Axial chest CT slice 58 of 162 (counted from the lowest slice); tube voltage 120 kVp, convolution kernel BONE; slices 1.25 mm thick, image width 360 mm.
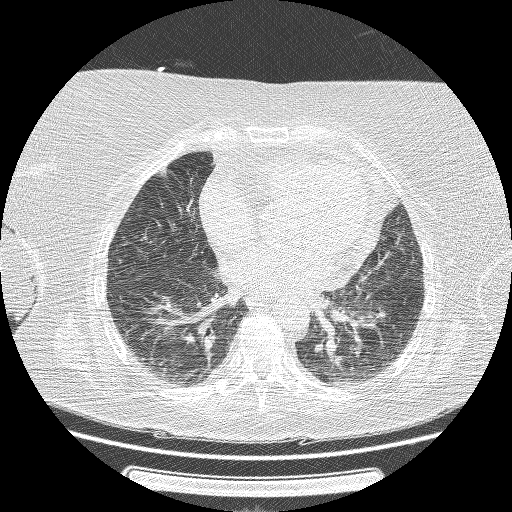
Pulmonary nodule outlined by all four readers, two of them on this slice; box left=157, top=167, right=168, bottom=178 (the union of the readers' outlines on this slice); the two outlines give a longest diameter on this slice between 9.0 and 10.0 mm. The readers' ratings, as ranges where they differ, for the whole nodule: texture 5/5 (solid) from all four readers; margin 4/5, all four readers agreeing; sphericity from 3/5 (ovoid) to 4/5 across the four readers; calcification: absent (three), solid calcification (one); internal structure soft tissue, all four readers agreeing; subtlety from 4/5 to 5/5 across the four readers; malignancy likelihood from 1/5 to 3/5 across the four readers. Scale key (1–5): texture non-solid→solid, margin indistinct→circumscribed, sphericity linear→round, subtlety extremely subtle→obvious, malignancy likelihood highly unlikely→highly suspicious of cancer. Box edges are in pixels from the top-left corner of the image.